Axial chest CT slice 60 of 122 (counted from the lowest slice); tube voltage 135 kVp, convolution kernel FC01; slices 3.00 mm thick, image width 333 mm.
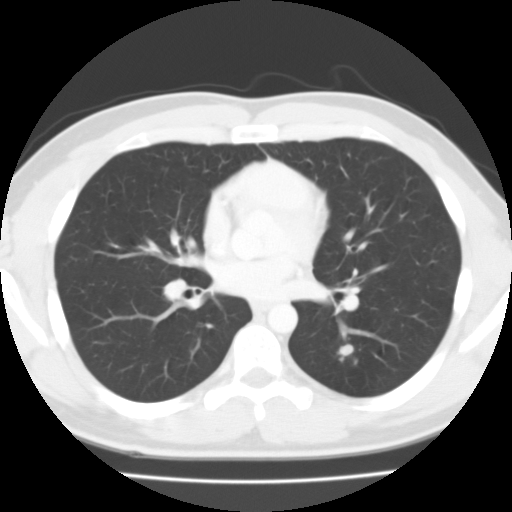
Pulmonary nodule at left=339, top=344, right=353, bottom=360 (box = the union of the readers' outlines on this slice), outlined by all four readers; median longest diameter on this slice 9.2 mm (readers' outlines 8.8–11.6 mm). Median ratings and the readers' spread, for the whole nodule: texture 5/5 (solid) at the median of four readers, spread 4/5 to 5/5 (solid); margin 4/5 at the median of four readers, spread 3/5 to 5/5 (circumscribed); sphericity 3/5 (ovoid) at the median of four readers, spread 2/5 to 4/5; calcification absent, all four readers agreeing; internal structure soft tissue, all four readers agreeing; subtlety 3.5/5 at the median of four readers, spread 3–4; malignancy likelihood 2.5/5 at the median of four readers, spread 1–5. Scale key (1–5): texture non-solid→solid, margin indistinct→circumscribed, sphericity linear→round, subtlety extremely subtle→obvious, malignancy likelihood highly unlikely→highly suspicious of cancer. Box edges are in pixels from the top-left corner of the image.